Chest CT, axial plane, 120 kVp, kernel B45f. Slice 225/383 from the bottom of the scan; thickness 1.00 mm; image width 340 mm.
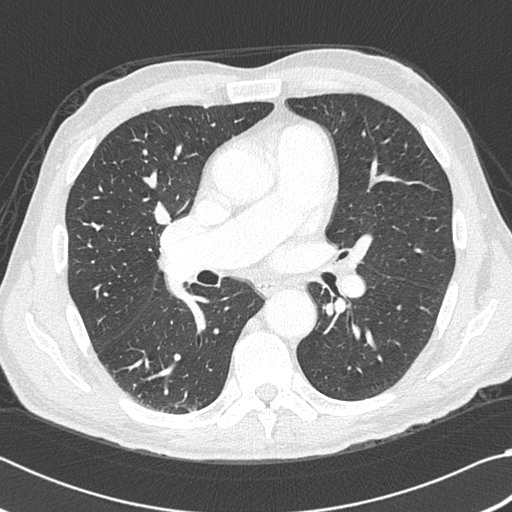
Pulmonary nodule outlined by all four readers, one of them on this slice; box left=362, top=131, right=366, bottom=136 (the one reader's outline on this slice); longest diameter on this slice 3.9 mm. Ratings across the readers, for the whole nodule: texture 5/5 (solid) from all four readers; margin from 4/5 to 5/5 (circumscribed) across the four readers; sphericity from 3/5 (ovoid) to 5/5 (round) across the four readers; calcification absent from all four readers; internal structure soft tissue, all four readers agreeing; subtlety from 4/5 to 5/5 across the four readers; malignancy likelihood rated between 2 and 5 out of 5 by the four readers. Scale key (1–5): texture non-solid→solid, margin indistinct→circumscribed, sphericity linear→round, subtlety extremely subtle→obvious, malignancy likelihood highly unlikely→highly suspicious of cancer. Box edges are in pixels from the top-left corner of the image.